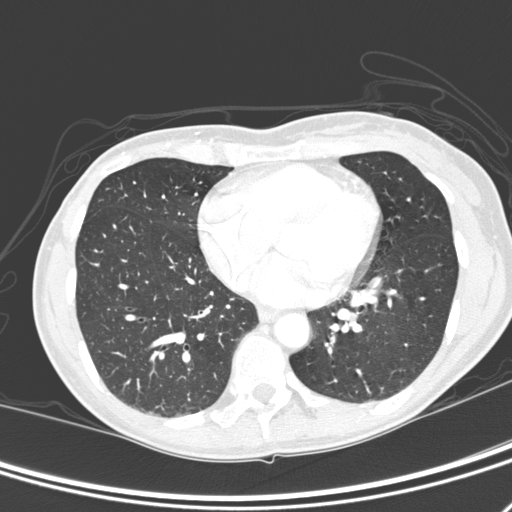
Axial chest CT slice 125 of 290 (counted from the lowest slice); tube voltage 120 kVp, convolution kernel D; slices 1.00 mm thick, image width 313 mm.
No nodule 3 mm or larger was outlined here by any reader.